Axial chest CT slice 176 of 240 (counted from the lowest slice); tube voltage 120 kVp, convolution kernel BONE; slices 1.25 mm thick, image width 290 mm.
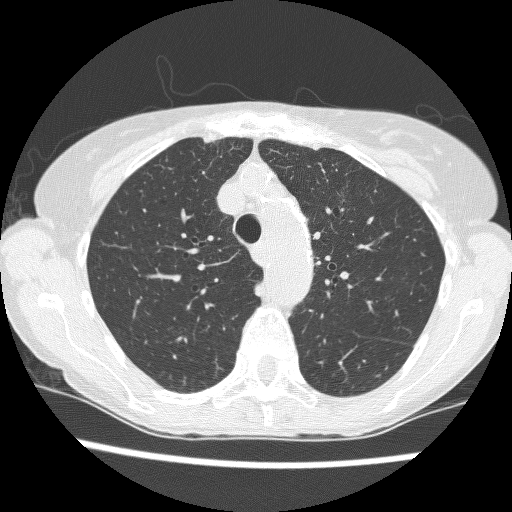
Pulmonary nodule, outlined by one of the four readers. Box on this slice left=187, top=305, right=190, bottom=309, that reader's outline on this slice; longest diameter on this slice 2.5 mm. Ratings by that reader, for the whole nodule: texture 5/5 (solid); margin 4/5; sphericity 4/5; calcification absent; internal structure soft tissue; subtlety 1/5; malignancy likelihood 3/5. Scale key (1–5): texture non-solid→solid, margin indistinct→circumscribed, sphericity linear→round, subtlety extremely subtle→obvious, malignancy likelihood highly unlikely→highly suspicious of cancer. Box edges are in pixels from the top-left corner of the image.